Axial chest CT slice 198 of 245 (counted from the lowest slice); tube voltage 120 kVp, convolution kernel BONE; slices 1.25 mm thick, image width 340 mm.
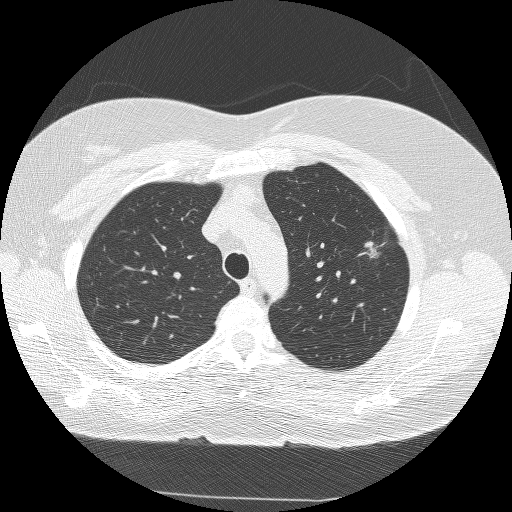
Pulmonary nodule outlined by all four readers; box left=363, top=240, right=382, bottom=260 (the union of the readers' outlines on this slice); the four outlines give a longest diameter on this slice between 12.7 and 14.6 mm. Ratings across the readers, for the whole nodule: texture from 4/5 to 5/5 (solid) across the four readers; margin from 3/5 to 4/5 across the four readers; sphericity from 3/5 (ovoid) to 5/5 (round) across the four readers; calcification absent from all four readers; internal structure soft tissue from all four readers; subtlety 5/5, all four readers agreeing; malignancy likelihood 5/5 from all four readers. Scale key (1–5): texture non-solid→solid, margin indistinct→circumscribed, sphericity linear→round, subtlety extremely subtle→obvious, malignancy likelihood highly unlikely→highly suspicious of cancer. Box edges are in pixels from the top-left corner of the image.